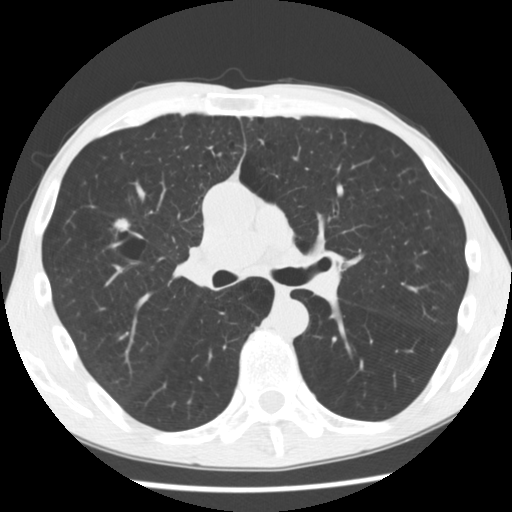
One axial slice (168 of 292, counting up from the lowest) of a chest CT acquired at 120 kVp with the STANDARD kernel; the image is 330 mm wide and the slice is 2.50 mm thick.
Pulmonary nodule outlined three times (the source holds two more outlines, not used); box left=112, top=218, right=130, bottom=232 (the union of the readers' outlines on this slice); median longest diameter on this slice 10.5 mm (readers' outlines 9.4–11.7 mm). Median ratings and the readers' spread, for the whole nodule: texture 5/5 (solid) from all three readers; median margin 3/5 (readers ranged 2/5 to 4/5); sphericity 3/5 (ovoid) at the median of three readers, spread 2/5 to 4/5; calcification absent, all three readers agreeing; internal structure soft tissue from all three readers; subtlety 4/5 at the median of three readers, spread 4–5; median malignancy likelihood 5/5 (readers ranged 3–5). Scale key (1–5): texture non-solid→solid, margin indistinct→circumscribed, sphericity linear→round, subtlety extremely subtle→obvious, malignancy likelihood highly unlikely→highly suspicious of cancer. Box edges are in pixels from the top-left corner of the image.